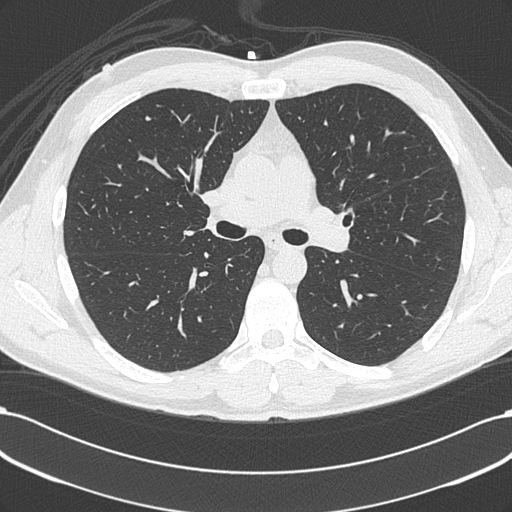
Axial chest CT slice 202 of 348 (counted from the lowest slice); 1.00 mm thick, image width 360 mm. Pulmonary nodule at left=145, top=116, right=150, bottom=120 (box = that reader's outline on this slice), outlined by one of the four readers; longest diameter on this slice 4.1 mm. That reader's ratings, for the whole nodule: texture 5/5 (solid); margin 5/5 (circumscribed); sphericity 5/5 (round); calcification absent; internal structure soft tissue; subtlety 4/5; malignancy likelihood 2/5. Scale key (1–5): texture non-solid→solid, margin indistinct→circumscribed, sphericity linear→round, subtlety extremely subtle→obvious, malignancy likelihood highly unlikely→highly suspicious of cancer. Box edges are in pixels from the top-left corner of the image.
Scan settings: 120 kVp, B45f reconstruction kernel.